Axial chest CT slice 74 of 111 (counted from the lowest slice); tube voltage 135 kVp, convolution kernel FC01; slices 3.00 mm thick, image width 366 mm.
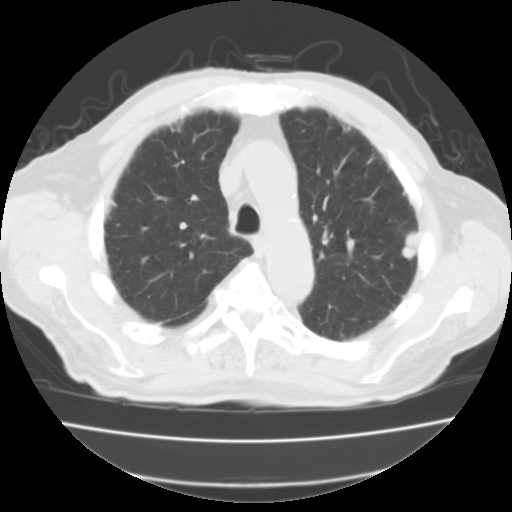
Pulmonary nodule outlined by all four readers; box left=401, top=231, right=419, bottom=260 (the union of the readers' outlines on this slice); longest diameter on this slice 20.6 mm on average over the four outlines (19.2–21.5 mm). Ratings, by the readers' most common answer with dissent counted, for the whole nodule: texture 5/5 (solid) from all four readers; margin 5/5 (circumscribed) from all four readers; sphericity 3/5 (ovoid) by three of four readers; the rest gave 5/5 (round) (one); calcification absent from all four readers; internal structure soft tissue from all four readers; subtlety 5/5 from all four readers; malignancy likelihood split among the readers: 2/5 (one), 3/5 (one), 4/5 (one), 5/5 (one). Scale key (1–5): texture non-solid→solid, margin indistinct→circumscribed, sphericity linear→round, subtlety extremely subtle→obvious, malignancy likelihood highly unlikely→highly suspicious of cancer. Box edges are in pixels from the top-left corner of the image.